One axial slice (258 of 347, counting up from the lowest) of a chest CT acquired at 120 kVp with the B45f kernel; the image is 320 mm wide and the slice is 1.00 mm thick.
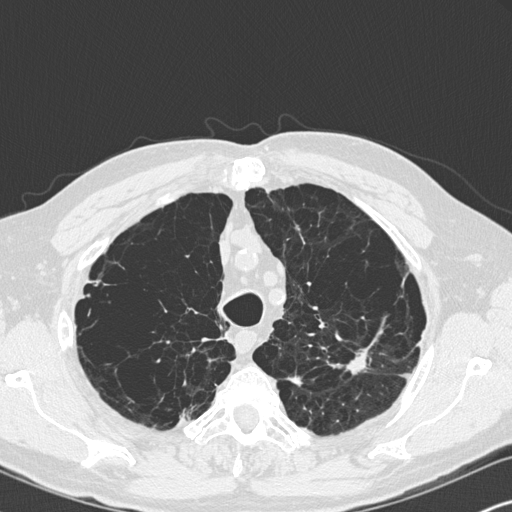
Two pulmonary nodules are outlined on this slice; from the image's left to its right: (1) Pulmonary nodule at left=286, top=375, right=303, bottom=388 (box = the union of the readers' outlines on this slice), outlined by two of the four readers; longest diameter on this slice 10.8 mm on average over the two outlines (10.3–11.3 mm). The readers' prevailing ratings and who disagreed, for the whole nodule: texture 5/5 (solid) from both readers; margin split among the readers: 2/5 (one), 4/5 (one); sphericity split among the readers: 2/5 (one), 4/5 (one); calcification absent from both readers; internal structure soft tissue from both readers; subtlety split among the readers: 4/5 (one), 5/5 (one); malignancy likelihood 3/5 from both readers. (2) Pulmonary nodule, outlined by one of the four readers. Box on this slice left=345, top=348, right=368, bottom=375, that reader's outline on this slice; longest diameter on this slice 19.9 mm. Ratings by that reader, for the whole nodule: texture 5/5 (solid); margin 4/5; sphericity 3/5 (ovoid); calcification absent; internal structure soft tissue; subtlety 5/5; malignancy likelihood 4/5. Scale key (1–5): texture non-solid→solid, margin indistinct→circumscribed, sphericity linear→round, subtlety extremely subtle→obvious, malignancy likelihood highly unlikely→highly suspicious of cancer. Box edges are in pixels from the top-left corner of the image.